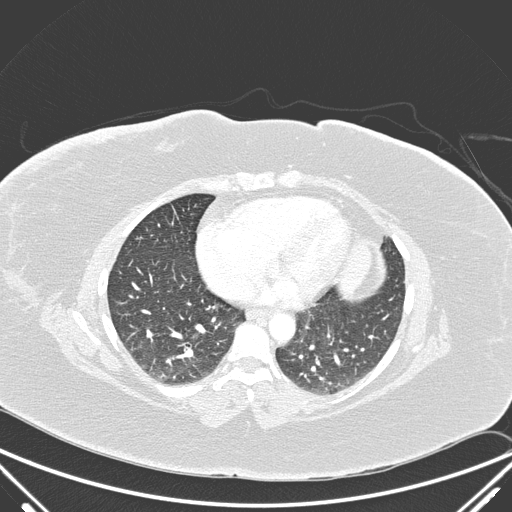
Chest CT, axial plane, 140 kVp, kernel D. Slice 66/220 from the bottom of the scan; thickness 1.00 mm; image width 394 mm.
No nodule 3 mm or larger was outlined here by any reader.